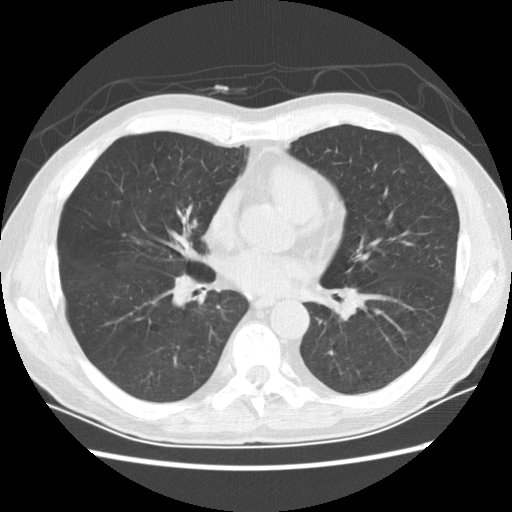
Axial slice 71 of 154 of a chest CT (slice 1 is the lowest), reconstructed with the STANDARD kernel at 120 kVp; 2.50 mm slice thickness and 350 mm image width.
Pulmonary nodule, outlined by two of the four readers, one of them on this slice. Box on this slice left=400, top=168, right=405, bottom=173, the one reader's outline on this slice; longest diameter on this slice 4.8 mm. Ratings, by the readers' most common answer with dissent counted, for the whole nodule: texture 5/5 (solid), both readers agreeing; margin split among the readers: 3/5 (one), 5/5 (circumscribed) (one); sphericity split among the readers: 3/5 (ovoid) (one), 4/5 (one); calcification absent, both readers agreeing; internal structure soft tissue from both readers; subtlety split among the readers: 2/5 (one), 4/5 (one); malignancy likelihood 2/5, both readers agreeing. Scale key (1–5): texture non-solid→solid, margin indistinct→circumscribed, sphericity linear→round, subtlety extremely subtle→obvious, malignancy likelihood highly unlikely→highly suspicious of cancer. Box edges are in pixels from the top-left corner of the image.